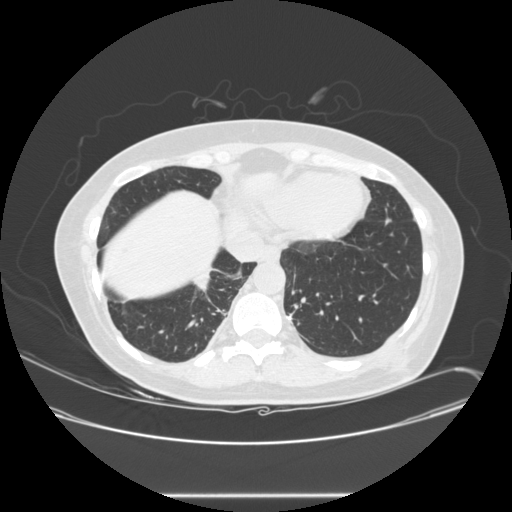
Axial chest CT slice 91 of 257 (counted from the lowest slice); tube voltage 120 kVp, convolution kernel STANDARD; slices 1.25 mm thick, image width 400 mm.
Pulmonary nodule outlined by all four readers; box left=190, top=267, right=212, bottom=293 (the union of the readers' outlines on this slice); the four outlines give a longest diameter on this slice between 12.7 and 20.8 mm. Ratings across the readers, for the whole nodule: texture 5/5 (solid), all four readers agreeing; margin from 1/5 (indistinct) to 5/5 (circumscribed) across the four readers; sphericity from 3/5 (ovoid) to 4/5 across the four readers; calcification absent, all four readers agreeing; internal structure soft tissue from all four readers; subtlety 5/5, all four readers agreeing; malignancy likelihood 5/5 from all four readers. Scale key (1–5): texture non-solid→solid, margin indistinct→circumscribed, sphericity linear→round, subtlety extremely subtle→obvious, malignancy likelihood highly unlikely→highly suspicious of cancer. Box edges are in pixels from the top-left corner of the image.